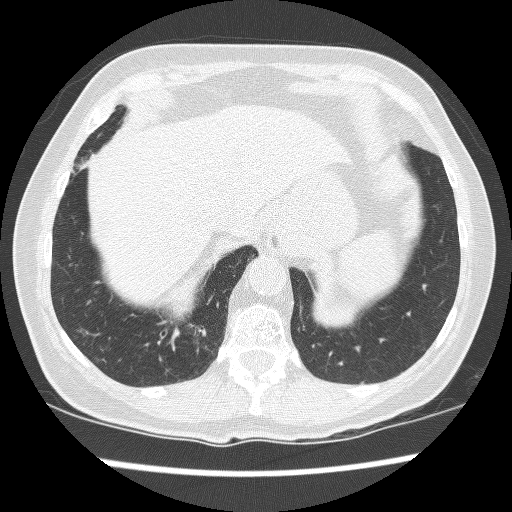
One axial slice (59 of 241, counting up from the lowest) of a chest CT acquired at 120 kVp with the BONE kernel; the image is 312 mm wide and the slice is 1.25 mm thick.
Pulmonary nodule, outlined by one of the four readers. Box on this slice left=299, top=305, right=303, bottom=313, that reader's outline on this slice; longest diameter on this slice 5.2 mm. Ratings by that reader, for the whole nodule: texture 4/5; margin 2/5; sphericity 3/5 (ovoid); calcification absent; internal structure soft tissue; subtlety 3/5; malignancy likelihood 3/5. Scale key (1–5): texture non-solid→solid, margin indistinct→circumscribed, sphericity linear→round, subtlety extremely subtle→obvious, malignancy likelihood highly unlikely→highly suspicious of cancer. Box edges are in pixels from the top-left corner of the image.